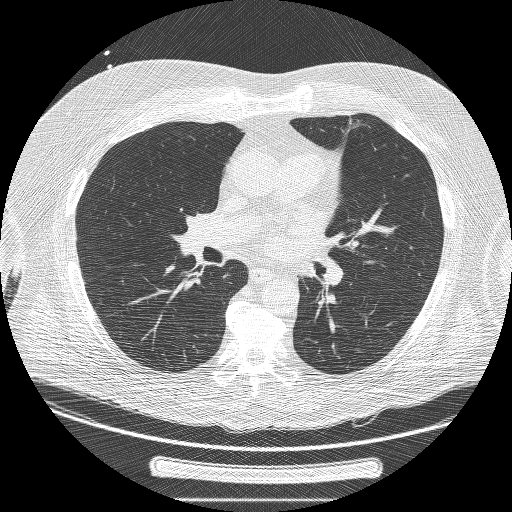
One axial slice (122 of 239, counting up from the lowest) of a chest CT acquired at 120 kVp with the BONE kernel; the image is 407 mm wide and the slice is 1.25 mm thick.
Pulmonary nodule, outlined by two of the four readers, one of them on this slice. Box on this slice left=346, top=117, right=366, bottom=129, the one reader's outline on this slice; longest diameter on this slice 16.2 mm. The readers' ratings, as ranges where they differ, for the whole nodule: texture from 3/5 (part-solid) to 5/5 (solid) across the two readers; margin from 1/5 (indistinct) to 3/5 across the two readers; sphericity from 1/5 (linear) to 3/5 (ovoid) across the two readers; calcification absent from both readers; internal structure soft tissue, both readers agreeing; subtlety 5/5, both readers agreeing; malignancy likelihood 5/5 from both readers. Scale key (1–5): texture non-solid→solid, margin indistinct→circumscribed, sphericity linear→round, subtlety extremely subtle→obvious, malignancy likelihood highly unlikely→highly suspicious of cancer. Box edges are in pixels from the top-left corner of the image.